Axial slice 56 of 103 of a chest CT (slice 1 is the lowest), reconstructed with the FC01 kernel at 135 kVp; 3.00 mm slice thickness and 378 mm image width.
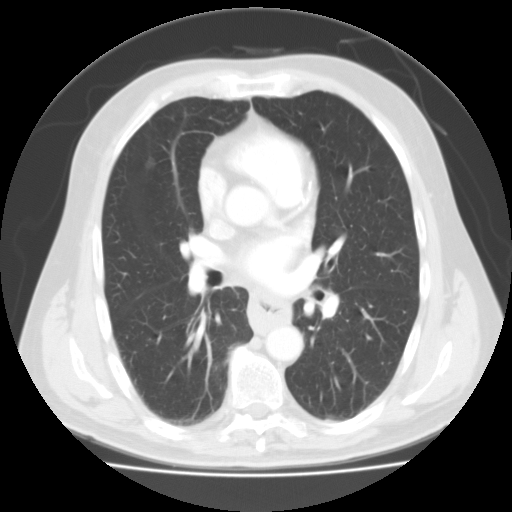
Pulmonary nodule, outlined by all four readers, two of them on this slice. Box on this slice left=145, top=157, right=155, bottom=169, the union of the readers' outlines on this slice; longest diameter on this slice 9.0 mm on average over the two outlines (8.4–9.6 mm). The readers' prevailing ratings and who disagreed, for the whole nodule: texture split among the readers: 4/5 (two), 5/5 (solid) (two); margin 3/5 by two of four readers; the rest gave 4/5 (one), 5/5 (circumscribed) (one); most readers (three of four) put sphericity at 4/5, others 5/5 (round) (one); calcification absent, all four readers agreeing; internal structure soft tissue from all four readers; subtlety split among the readers: 4/5 (two), 5/5 (two); malignancy likelihood split among the readers: 3/5 (two), 4/5 (two). Scale key (1–5): texture non-solid→solid, margin indistinct→circumscribed, sphericity linear→round, subtlety extremely subtle→obvious, malignancy likelihood highly unlikely→highly suspicious of cancer. Box edges are in pixels from the top-left corner of the image.